One axial slice (127 of 335, counting up from the lowest) of a chest CT acquired at 120 kVp with the B kernel; the image is 319 mm wide and the slice is 2.00 mm thick.
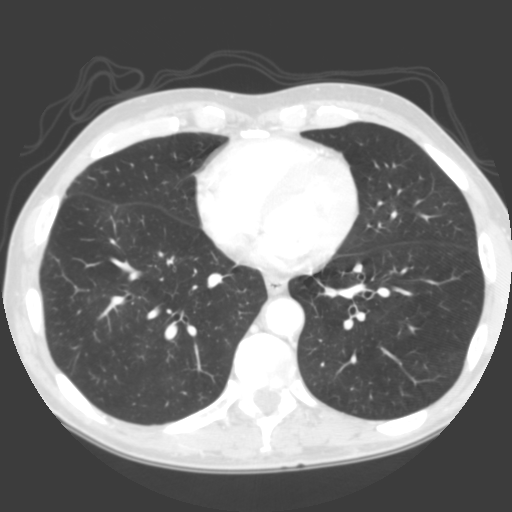
The readers outlined no nodule of 3 mm or more on this slice.